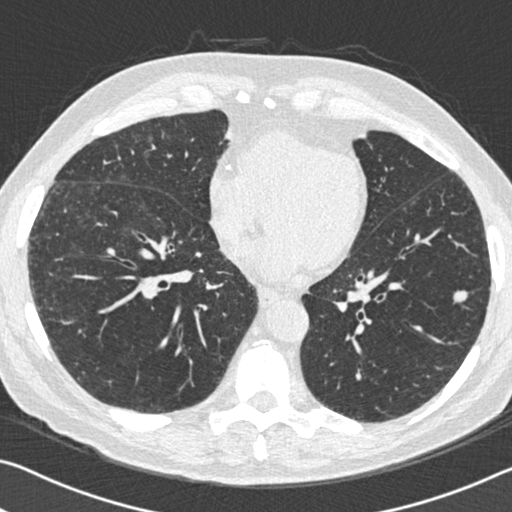
Slice 238/525 of a chest CT, counting up from the lowest; image width 338 mm, slice thickness 0.75 mm. Pulmonary nodule at left=452, top=290, right=469, bottom=304 (box = the union of the readers' outlines on this slice), outlined by all four readers; median longest diameter on this slice 10.3 mm (readers' outlines 9.5–12.8 mm). Ratings, median across the readers with their spread, for the whole nodule: texture 5/5 (solid), all four readers agreeing; margin 5/5 (circumscribed) from all four readers; median sphericity 4/5 (readers ranged 3/5 (ovoid) to 5/5 (round)); calcification absent from all four readers; internal structure soft tissue, all four readers agreeing; subtlety 5/5, all four readers agreeing; median malignancy likelihood 4.5/5 (readers ranged 3–5). Scale key (1–5): texture non-solid→solid, margin indistinct→circumscribed, sphericity linear→round, subtlety extremely subtle→obvious, malignancy likelihood highly unlikely→highly suspicious of cancer. Box edges are in pixels from the top-left corner of the image.
Acquired at 120 kVp and reconstructed with the B30f kernel.